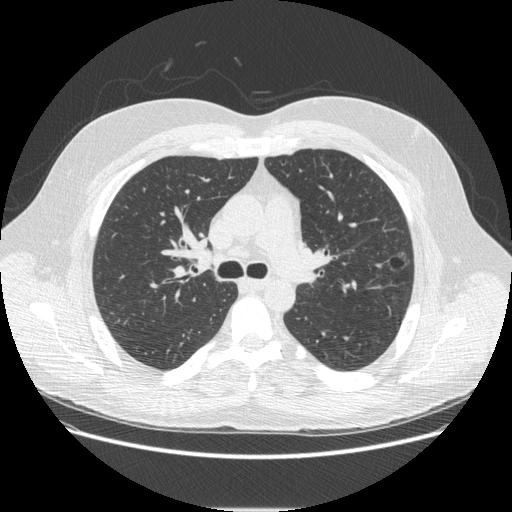
Axial chest CT slice 311 of 497 (counted from the lowest slice); tube voltage 120 kVp, convolution kernel STANDARD; slices 1.25 mm thick, image width 390 mm.
Pulmonary nodule outlined by all four readers; box left=385, top=251, right=410, bottom=274 (the union of the readers' outlines on this slice); median longest diameter on this slice 19.5 mm (readers' outlines 18.3–20.0 mm). Ratings, median across the readers with their spread, for the whole nodule: median texture 1/5 (non-solid) (readers ranged 1/5 (non-solid) to 3/5 (part-solid)); margin 3/5 at the median of four readers, spread 2/5 to 4/5; median sphericity 4.5/5 (readers ranged 3/5 (ovoid) to 5/5 (round)); calcification absent, all four readers agreeing; internal structure split among the readers: air (two), soft tissue (two); subtlety 4/5 at the median of four readers, spread 1–5; malignancy likelihood 3/5 at the median of four readers, spread 1–5. Scale key (1–5): texture non-solid→solid, margin indistinct→circumscribed, sphericity linear→round, subtlety extremely subtle→obvious, malignancy likelihood highly unlikely→highly suspicious of cancer. Box edges are in pixels from the top-left corner of the image.